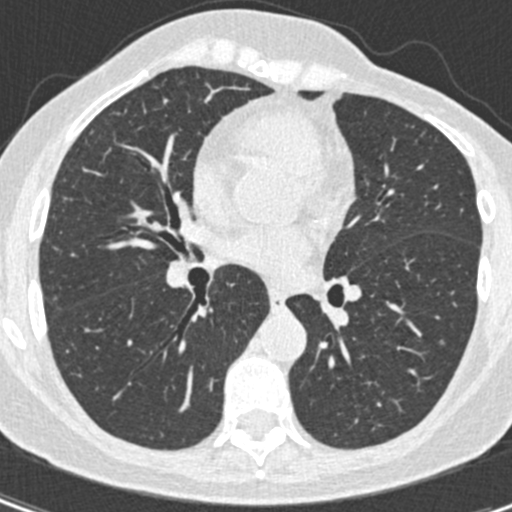
Axial slice 211 of 408 of a chest CT (slice 1 is the lowest), reconstructed with the B30f kernel at 120 kVp; 0.75 mm slice thickness and 272 mm image width.
Two pulmonary nodules are outlined on this slice; from the image's left to its right: (1) Pulmonary nodule, outlined by one of the four readers. Box on this slice left=53, top=294, right=57, bottom=300, that reader's outline on this slice; longest diameter on this slice 3.6 mm. That reader's ratings, for the whole nodule: texture 5/5 (solid); margin 5/5 (circumscribed); sphericity 5/5 (round); calcification absent; internal structure soft tissue; subtlety 5/5; malignancy likelihood 2/5. (2) Pulmonary nodule outlined by one of the four readers; box left=439, top=340, right=445, bottom=345 (that reader's outline on this slice); longest diameter on this slice 3.8 mm. Ratings by that reader, for the whole nodule: texture 5/5 (solid); margin 5/5 (circumscribed); sphericity 5/5 (round); calcification absent; internal structure soft tissue; subtlety 5/5; malignancy likelihood 2/5. Scale key (1–5): texture non-solid→solid, margin indistinct→circumscribed, sphericity linear→round, subtlety extremely subtle→obvious, malignancy likelihood highly unlikely→highly suspicious of cancer. Box edges are in pixels from the top-left corner of the image.